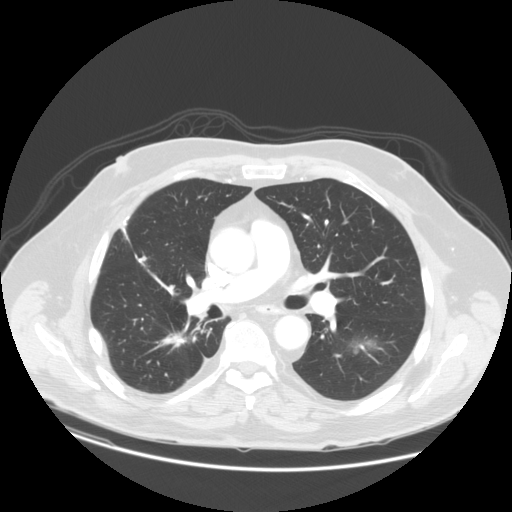
Axial chest CT slice 72 of 140 (counted from the lowest slice); 2.50 mm thick, image width 420 mm. Pulmonary nodule outlined by all four readers, one of them on this slice; box left=349, top=334, right=380, bottom=354 (the one reader's outline on this slice); longest diameter on this slice 25.5 mm. Ratings, by the readers' most common answer with dissent counted, for the whole nodule: texture 4/5 by two of four readers; the rest gave 3/5 (part-solid) (one), 5/5 (solid) (one); margin 3/5 by three of four readers; the rest gave 4/5 (one); sphericity 4/5 by two of four readers; the rest gave 3/5 (ovoid) (one), 5/5 (round) (one); calcification absent, all four readers agreeing; internal structure soft tissue, all four readers agreeing; subtlety 5/5, all four readers agreeing; malignancy likelihood 5/5 by two of four readers; the rest gave 3/5 (one), 4/5 (one). Scale key (1–5): texture non-solid→solid, margin indistinct→circumscribed, sphericity linear→round, subtlety extremely subtle→obvious, malignancy likelihood highly unlikely→highly suspicious of cancer. Box edges are in pixels from the top-left corner of the image.
Scan settings: 120 kVp, STANDARD reconstruction kernel.